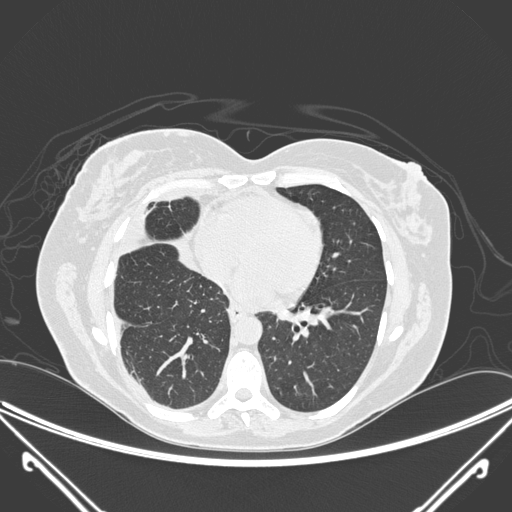
Axial slice 116 of 275 of a chest CT (slice 1 is the lowest), reconstructed with the D kernel at 120 kVp; 1.00 mm slice thickness and 400 mm image width.
This slice carries no reader outline of a nodule 3 mm or larger.